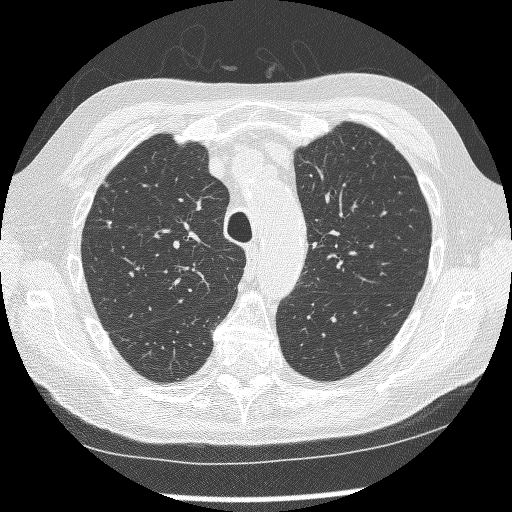
Axial chest CT slice 202 of 250 (counted from the lowest slice); 1.25 mm thick, image width 335 mm. Pulmonary nodule at left=108, top=221, right=112, bottom=225 (box = the union of the readers' outlines on this slice), outlined by all four readers, two of them on this slice; longest diameter on this slice 2.8–3.3 mm across the two outlines. Ratings across the readers, for the whole nodule: texture 5/5 (solid) from all four readers; margin 5/5 (circumscribed) from all four readers; sphericity from 3/5 (ovoid) to 4/5 across the four readers; calcification solid calcification from all four readers; internal structure soft tissue, all four readers agreeing; subtlety 2–5/5 (the readers disagree); malignancy likelihood 1/5 from all four readers. Scale key (1–5): texture non-solid→solid, margin indistinct→circumscribed, sphericity linear→round, subtlety extremely subtle→obvious, malignancy likelihood highly unlikely→highly suspicious of cancer. Box edges are in pixels from the top-left corner of the image.
Scan settings: 120 kVp, BONE reconstruction kernel.